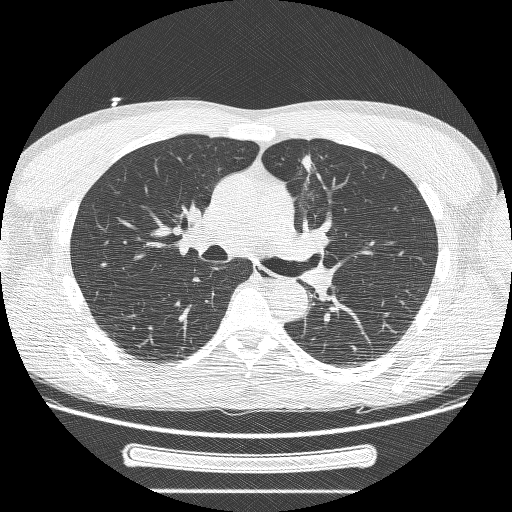
One axial slice (147 of 244, counting up from the lowest) of a chest CT acquired at 120 kVp with the BONE kernel; the image is 373 mm wide and the slice is 1.25 mm thick.
Pulmonary nodule outlined by three of the four readers; box left=301, top=153, right=313, bottom=172 (the union of the readers' outlines on this slice); longest diameter on this slice 13.1 mm on average over the three outlines (12.2–13.9 mm). Ratings, by the readers' most common answer with dissent counted, for the whole nodule: most readers (two of three) put texture at 5/5 (solid), others 3/5 (part-solid) (one); margin split among the readers: 1/5 (indistinct) (one), 2/5 (one), 3/5 (one); sphericity split among the readers: 2/5 (one), 3/5 (ovoid) (one), 4/5 (one); calcification absent from all three readers; internal structure soft tissue, all three readers agreeing; subtlety 5/5 from all three readers; most readers (two of three) put malignancy likelihood at 5/5, others 3/5 (one). Scale key (1–5): texture non-solid→solid, margin indistinct→circumscribed, sphericity linear→round, subtlety extremely subtle→obvious, malignancy likelihood highly unlikely→highly suspicious of cancer. Box edges are in pixels from the top-left corner of the image.